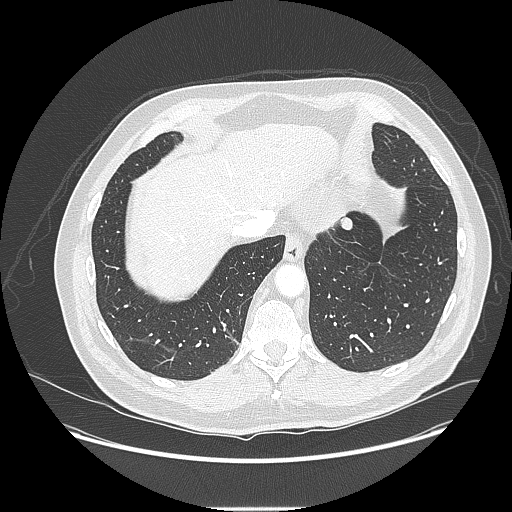
One axial slice (32 of 214, counting up from the lowest) of a chest CT acquired at 120 kVp with the LUNG kernel; the image is 420 mm wide and the slice is 1.25 mm thick.
Pulmonary nodule outlined by all four readers; box left=339, top=214, right=354, bottom=231 (the union of the readers' outlines on this slice); median longest diameter on this slice 12.6 mm (readers' outlines 11.8–15.1 mm). Ratings, median across the readers with their spread, for the whole nodule: texture 5/5 (solid) from all four readers; margin 5/5 (circumscribed) at the median of four readers, spread 4/5 to 5/5 (circumscribed); sphericity 4.5/5 at the median of four readers, spread 3/5 (ovoid) to 5/5 (round); calcification absent from all four readers; internal structure soft tissue, all four readers agreeing; median subtlety 4.5/5 (readers ranged 3–5); malignancy likelihood 3.5/5 at the median of four readers, spread 2–4. Scale key (1–5): texture non-solid→solid, margin indistinct→circumscribed, sphericity linear→round, subtlety extremely subtle→obvious, malignancy likelihood highly unlikely→highly suspicious of cancer. Box edges are in pixels from the top-left corner of the image.